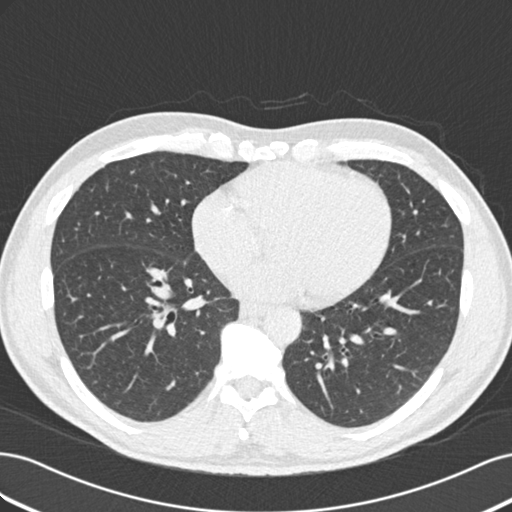
Chest CT, axial plane, 120 kVp, kernel B30f. Slice 75/187 from the bottom of the scan; thickness 2.00 mm; image width 360 mm.
No nodule of 3 mm or larger was outlined by any of the four readers on this slice.